Chest CT, axial plane, 120 kVp, kernel STANDARD. Slice 295/417 from the bottom of the scan; thickness 1.25 mm; image width 360 mm.
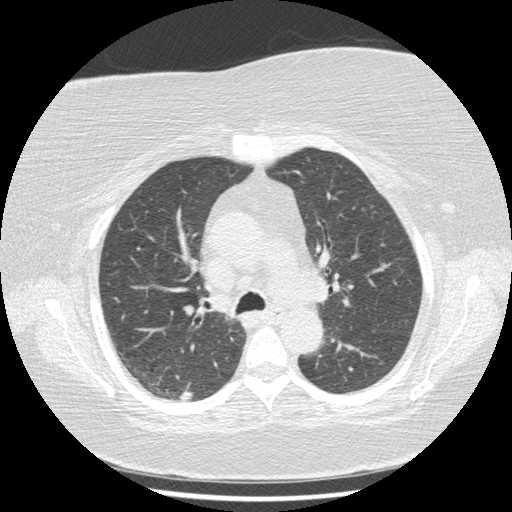
Pulmonary nodule outlined by all four readers; box left=178, top=391, right=194, bottom=401 (the union of the readers' outlines on this slice); median longest diameter on this slice 10.1 mm (readers' outlines 8.9–12.3 mm). Median ratings and the readers' spread, for the whole nodule: texture 5/5 (solid), all four readers agreeing; median margin 5/5 (circumscribed) (readers ranged 4/5 to 5/5 (circumscribed)); median sphericity 4.5/5 (readers ranged 3/5 (ovoid) to 5/5 (round)); calcification absent from all four readers; internal structure soft tissue, all four readers agreeing; subtlety 4.5/5 at the median of four readers, spread 3–5; malignancy likelihood 3.5/5 at the median of four readers, spread 2–4. Scale key (1–5): texture non-solid→solid, margin indistinct→circumscribed, sphericity linear→round, subtlety extremely subtle→obvious, malignancy likelihood highly unlikely→highly suspicious of cancer. Box edges are in pixels from the top-left corner of the image.